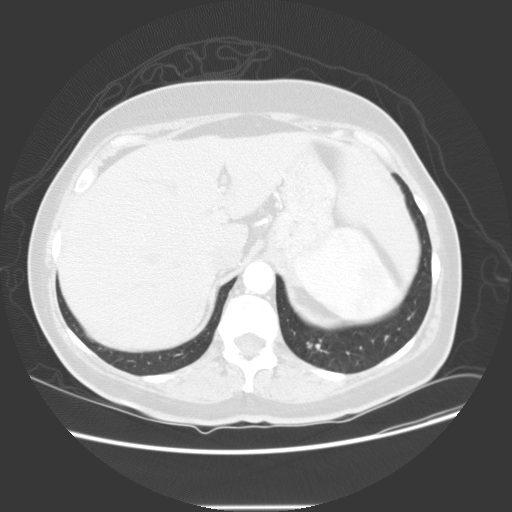
Axial chest CT slice 27 of 133 (counted from the lowest slice); 2.50 mm thick, image width 380 mm. Pulmonary nodule at left=306, top=341, right=312, bottom=349 (box = the union of the readers' outlines on this slice), outlined by all four readers, two of them on this slice; median longest diameter on this slice 5.4 mm (readers' outlines 4.2–6.6 mm). Ratings, median across the readers with their spread, for the whole nodule: texture 5/5 (solid) from all four readers; median margin 5/5 (circumscribed) (readers ranged 4/5 to 5/5 (circumscribed)); median sphericity 3.5/5 (readers ranged 2/5 to 5/5 (round)); calcification split among the readers: absent (two), solid calcification (two); internal structure soft tissue, all four readers agreeing; median subtlety 5/5 (readers ranged 4–5); malignancy likelihood 2/5 at the median of four readers, spread 1–3. Scale key (1–5): texture non-solid→solid, margin indistinct→circumscribed, sphericity linear→round, subtlety extremely subtle→obvious, malignancy likelihood highly unlikely→highly suspicious of cancer. Box edges are in pixels from the top-left corner of the image.
Tube voltage 120 kVp; convolution kernel STANDARD.